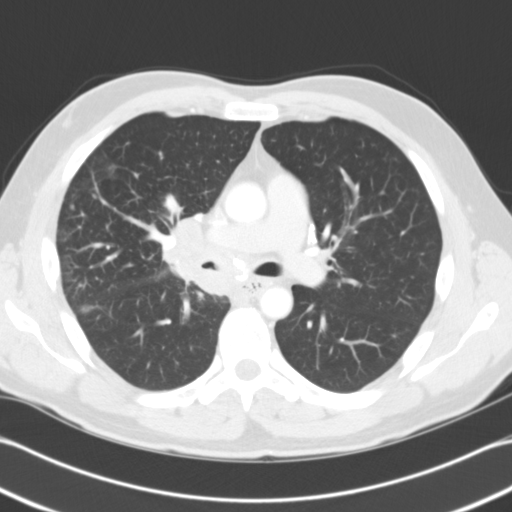
This is axial slice 73 of 121 (slice 1 is the lowest) of a chest CT; the image is 345 mm wide and the slice is 3.00 mm thick. Pulmonary nodule at left=70, top=204, right=74, bottom=210 (box = that reader's outline on this slice), outlined by one of the four readers; longest diameter on this slice 4.5 mm. That reader's ratings, for the whole nodule: texture 5/5 (solid); margin 5/5 (circumscribed); sphericity 5/5 (round); calcification absent; internal structure soft tissue; subtlety 5/5; malignancy likelihood 2/5. Scale key (1–5): texture non-solid→solid, margin indistinct→circumscribed, sphericity linear→round, subtlety extremely subtle→obvious, malignancy likelihood highly unlikely→highly suspicious of cancer. Box edges are in pixels from the top-left corner of the image.
Scan settings: 120 kVp, B31f reconstruction kernel.